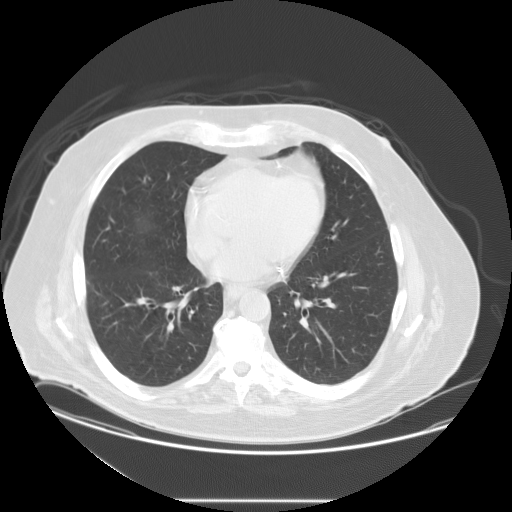
Axial slice 66 of 133 of a chest CT (slice 1 is the lowest), reconstructed with the STANDARD kernel at 120 kVp; 2.50 mm slice thickness and 440 mm image width.
The readers outlined no nodule of 3 mm or more on this slice.